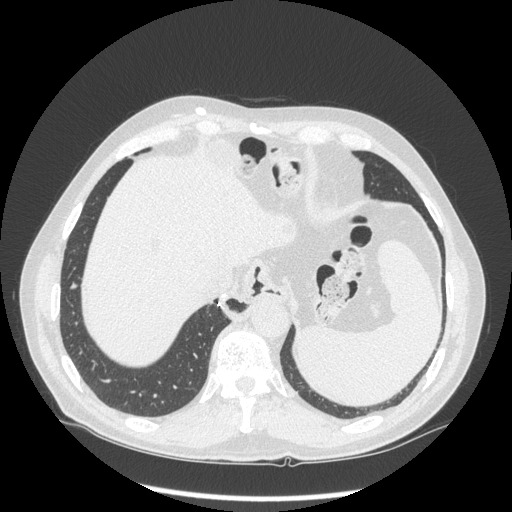
One axial slice (74 of 297, counting up from the lowest) of a chest CT acquired at 120 kVp with the STANDARD kernel; the image is 403 mm wide and the slice is 1.25 mm thick.
Pulmonary nodule outlined by all four readers; box left=70, top=282, right=78, bottom=290 (the union of the readers' outlines on this slice); the four outlines give a longest diameter on this slice between 6.3 and 7.9 mm. The readers' ratings, as ranges where they differ, for the whole nodule: texture from 4/5 to 5/5 (solid) across the four readers; margin from 3/5 to 5/5 (circumscribed) across the four readers; sphericity from 3/5 (ovoid) to 4/5 across the four readers; calcification absent, all four readers agreeing; internal structure soft tissue, all four readers agreeing; subtlety rated between 3 and 5 out of 5 by the four readers; malignancy likelihood from 1/5 to 4/5 across the four readers. Scale key (1–5): texture non-solid→solid, margin indistinct→circumscribed, sphericity linear→round, subtlety extremely subtle→obvious, malignancy likelihood highly unlikely→highly suspicious of cancer. Box edges are in pixels from the top-left corner of the image.